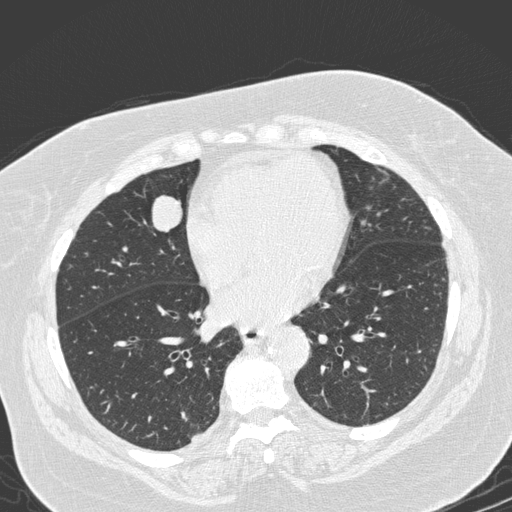
Axial chest CT slice 88 of 280 (counted from the lowest slice); tube voltage 120 kVp, convolution kernel D; slices 1.00 mm thick, image width 341 mm.
Pulmonary nodule outlined by all four readers; box left=150, top=195, right=183, bottom=232 (the union of the readers' outlines on this slice); longest diameter on this slice 24.9 mm on average over the four outlines (23.8–26.4 mm). The readers' prevailing ratings and who disagreed, for the whole nodule: texture 5/5 (solid), all four readers agreeing; margin split among the readers: 4/5 (two), 5/5 (circumscribed) (two); sphericity 5/5 (round) by two of four readers; the rest gave 3/5 (ovoid) (one), 4/5 (one); calcification absent from all four readers; internal structure soft tissue from all four readers; subtlety 5/5, all four readers agreeing; malignancy likelihood 5/5 by two of four readers; the rest gave 2/5 (one), 4/5 (one). Scale key (1–5): texture non-solid→solid, margin indistinct→circumscribed, sphericity linear→round, subtlety extremely subtle→obvious, malignancy likelihood highly unlikely→highly suspicious of cancer. Box edges are in pixels from the top-left corner of the image.